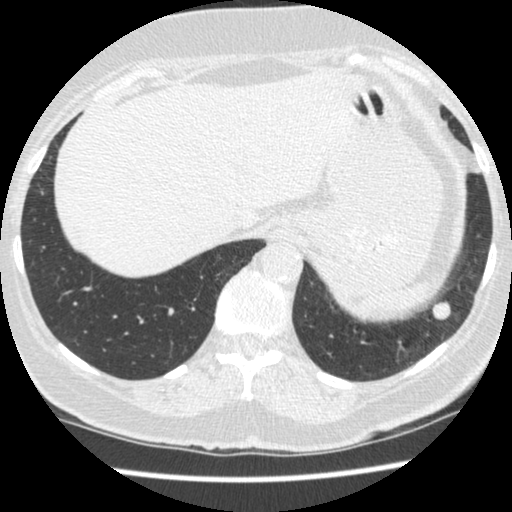
Chest CT, axial plane, 120 kVp, kernel STANDARD. Slice 96/481 from the bottom of the scan; thickness 1.25 mm; image width 310 mm.
Pulmonary nodule at left=432, top=301, right=452, bottom=321 (box = the union of the readers' outlines on this slice), outlined by all four readers; median longest diameter on this slice 13.4 mm (readers' outlines 11.8–13.8 mm). Median ratings and the readers' spread, for the whole nodule: texture 5/5 (solid) from all four readers; median margin 4.5/5 (readers ranged 4/5 to 5/5 (circumscribed)); sphericity 4/5 at the median of four readers, spread 4/5 to 5/5 (round); calcification absent, all four readers agreeing; internal structure soft tissue from all four readers; subtlety 5/5 at the median of four readers, spread 4–5; malignancy likelihood 3.5/5 at the median of four readers, spread 2–5. Scale key (1–5): texture non-solid→solid, margin indistinct→circumscribed, sphericity linear→round, subtlety extremely subtle→obvious, malignancy likelihood highly unlikely→highly suspicious of cancer. Box edges are in pixels from the top-left corner of the image.